Axial slice 146 of 280 of a chest CT (slice 1 is the lowest), reconstructed with the B kernel at 120 kVp; 2.00 mm slice thickness and 346 mm image width.
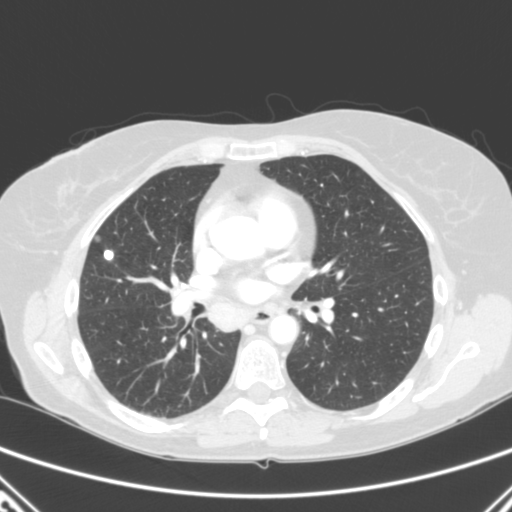
Two pulmonary nodules on this slice, listed from the image's left to its right. (1) Pulmonary nodule at left=94, top=234, right=101, bottom=243 (box = the union of the readers' outlines on this slice), outlined by all four readers; median longest diameter on this slice 4.9 mm (readers' outlines 4.8–7.3 mm). Median ratings and the readers' spread, for the whole nodule: texture 5/5 (solid) at the median of four readers, spread 4/5 to 5/5 (solid); margin 5/5 (circumscribed) at the median of four readers, spread 4/5 to 5/5 (circumscribed); sphericity 4/5 at the median of four readers, spread 3/5 (ovoid) to 5/5 (round); calcification absent from all four readers; internal structure soft tissue from all four readers; subtlety 4.5/5 at the median of four readers, spread 4–5; malignancy likelihood 4/5 at the median of four readers, spread 3–4. (2) Pulmonary nodule, outlined by all four readers. Box on this slice left=103, top=249, right=115, bottom=261, the union of the readers' outlines on this slice; median longest diameter on this slice 8.0 mm (readers' outlines 6.7–10.6 mm). Ratings, median across the readers with their spread, for the whole nodule: texture 5/5 (solid) from all four readers; margin 4.5/5 at the median of four readers, spread 4/5 to 5/5 (circumscribed); median sphericity 4/5 (readers ranged 3/5 (ovoid) to 5/5 (round)); calcification: solid calcification (three), central calcification (one); internal structure soft tissue from all four readers; subtlety 5/5 from all four readers; malignancy likelihood 1/5 from all four readers. Scale key (1–5): texture non-solid→solid, margin indistinct→circumscribed, sphericity linear→round, subtlety extremely subtle→obvious, malignancy likelihood highly unlikely→highly suspicious of cancer. Box edges are in pixels from the top-left corner of the image.